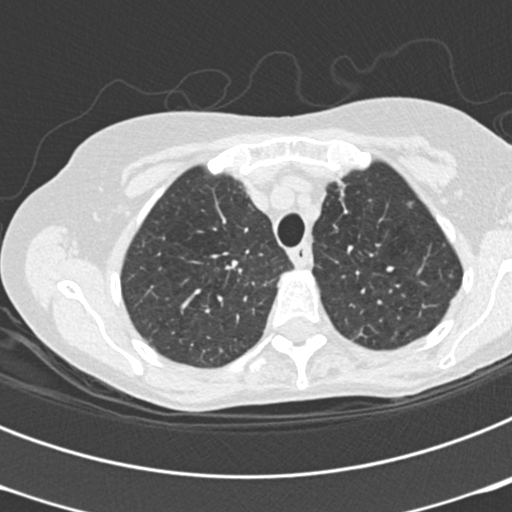
Chest CT, axial plane, 120 kVp, kernel B30f. Slice 164/199 from the bottom of the scan; thickness 2.00 mm; image width 290 mm.
Pulmonary nodule, outlined by one of the four readers. Box on this slice left=406, top=201, right=414, bottom=208, that reader's outline on this slice; longest diameter on this slice 5.1 mm. Ratings by that reader, for the whole nodule: texture 2/5; margin 2/5; sphericity 4/5; calcification absent; internal structure soft tissue; subtlety 2/5; malignancy likelihood 2/5. Scale key (1–5): texture non-solid→solid, margin indistinct→circumscribed, sphericity linear→round, subtlety extremely subtle→obvious, malignancy likelihood highly unlikely→highly suspicious of cancer. Box edges are in pixels from the top-left corner of the image.